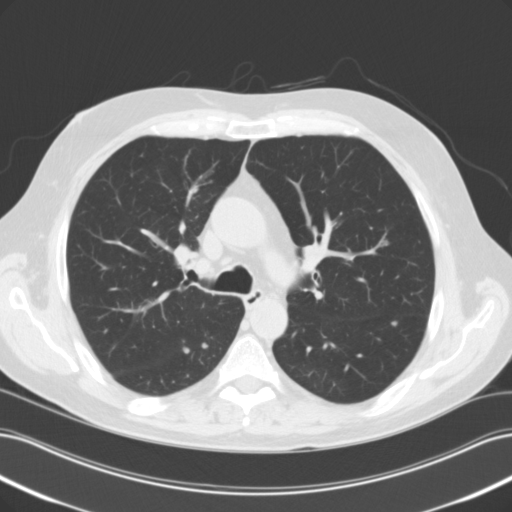
One axial slice (77 of 118, counting up from the lowest) of a chest CT acquired at 120 kVp with the B31f kernel; the image is 362 mm wide and the slice is 3.00 mm thick.
Three pulmonary nodules are outlined on this slice; from the image's left to its right: (1) Pulmonary nodule at left=182, top=346, right=190, bottom=354 (box = the union of the readers' outlines on this slice), outlined by three of the four readers; longest diameter on this slice 6.1–6.7 mm across the three outlines. Ratings across the readers, for the whole nodule: texture from 3/5 (part-solid) to 5/5 (solid) across the three readers; margin from 3/5 to 4/5 across the three readers; sphericity from 3/5 (ovoid) to 4/5 across the three readers; calcification absent, all three readers agreeing; internal structure soft tissue from all three readers; subtlety from 1/5 to 5/5 across the three readers; malignancy likelihood rated between 2 and 3 out of 5 by the three readers. (2) Pulmonary nodule outlined by three of the four readers; box left=202, top=343, right=208, bottom=349 (the union of the readers' outlines on this slice); median longest diameter on this slice 5.1 mm (readers' outlines 4.7–5.5 mm). Median ratings and the readers' spread, for the whole nodule: median texture 5/5 (solid) (readers ranged 3/5 (part-solid) to 5/5 (solid)); median margin 4/5 (readers ranged 2/5 to 4/5); median sphericity 3/5 (ovoid) (readers ranged 3/5 (ovoid) to 4/5); calcification absent from all three readers; internal structure soft tissue from all three readers; median subtlety 2/5 (readers ranged 1–5); median malignancy likelihood 3/5 (readers ranged 2–3). (3) Pulmonary nodule at left=390, top=320, right=399, bottom=328 (box = that reader's outline on this slice), outlined by one of the four readers; longest diameter on this slice 6.7 mm. Ratings by that reader, for the whole nodule: texture 5/5 (solid); margin 4/5; sphericity 4/5; calcification absent; internal structure soft tissue; subtlety 5/5; malignancy likelihood 3/5. Scale key (1–5): texture non-solid→solid, margin indistinct→circumscribed, sphericity linear→round, subtlety extremely subtle→obvious, malignancy likelihood highly unlikely→highly suspicious of cancer. Box edges are in pixels from the top-left corner of the image.